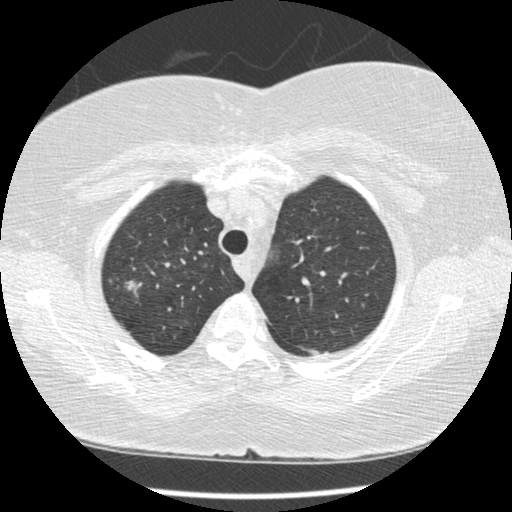
Axial chest CT slice 295 of 375 (counted from the lowest slice); 1.25 mm thick, image width 320 mm. Pulmonary nodule outlined by all four readers; box left=124, top=279, right=137, bottom=292 (the union of the readers' outlines on this slice); longest diameter on this slice 6.4–8.5 mm across the four outlines. Ratings across the readers, for the whole nodule: texture from 4/5 to 5/5 (solid) across the four readers; margin from 3/5 to 5/5 (circumscribed) across the four readers; sphericity from 2/5 to 5/5 (round) across the four readers; calcification absent, all four readers agreeing; internal structure soft tissue from all four readers; subtlety 5/5 from all four readers; malignancy likelihood 3–5/5 (the readers disagree). Scale key (1–5): texture non-solid→solid, margin indistinct→circumscribed, sphericity linear→round, subtlety extremely subtle→obvious, malignancy likelihood highly unlikely→highly suspicious of cancer. Box edges are in pixels from the top-left corner of the image.
Tube voltage 120 kVp; convolution kernel STANDARD.